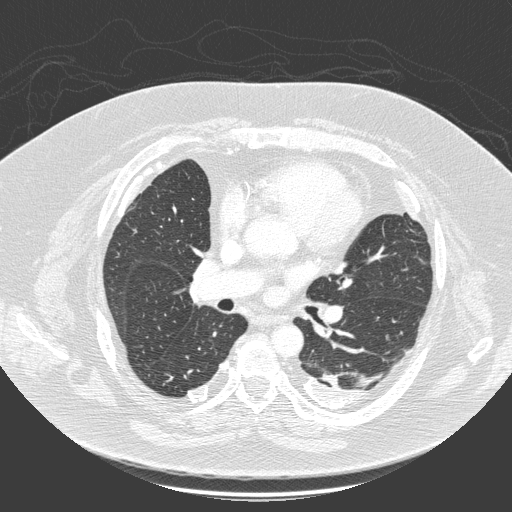
Axial slice 132 of 280 of a chest CT (slice 1 is the lowest), reconstructed with the D kernel at 140 kVp; 1.00 mm slice thickness and 410 mm image width.
Pulmonary nodule outlined by three of the four readers, two of them on this slice; box left=385, top=335, right=389, bottom=340 (the union of the readers' outlines on this slice); longest diameter on this slice 4.3–5.1 mm across the two outlines. The readers' ratings, as ranges where they differ, for the whole nodule: texture from 4/5 to 5/5 (solid) across the three readers; margin from 4/5 to 5/5 (circumscribed) across the three readers; sphericity from 2/5 to 4/5 across the three readers; calcification absent, all three readers agreeing; internal structure soft tissue, all three readers agreeing; subtlety 3–4/5 (the readers disagree); malignancy likelihood 2–3/5 (the readers disagree). Scale key (1–5): texture non-solid→solid, margin indistinct→circumscribed, sphericity linear→round, subtlety extremely subtle→obvious, malignancy likelihood highly unlikely→highly suspicious of cancer. Box edges are in pixels from the top-left corner of the image.